One axial slice (188 of 280, counting up from the lowest) of a chest CT acquired at 120 kVp with the D kernel; the image is 341 mm wide and the slice is 1.00 mm thick.
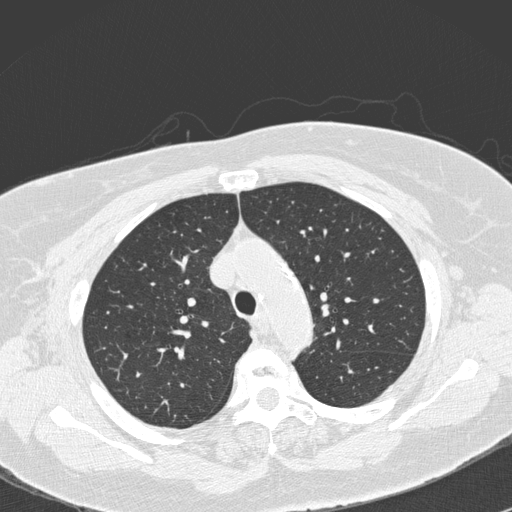
This slice carries no reader outline of a nodule 3 mm or larger.